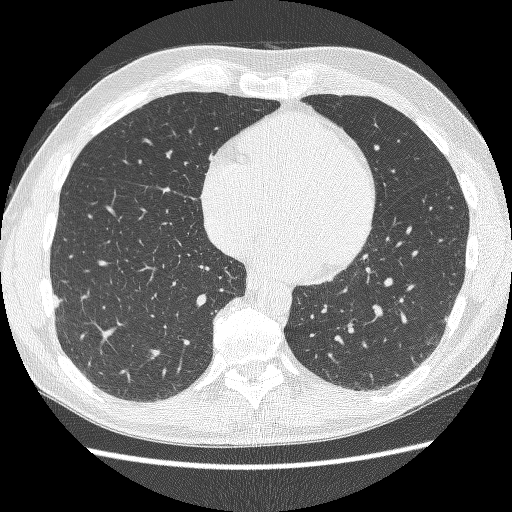
This is axial slice 87 of 252 (slice 1 is the lowest) of a chest CT; the image is 360 mm wide and the slice is 1.25 mm thick. Pulmonary nodule, outlined by two of the four readers. Box on this slice left=52, top=293, right=60, bottom=309, the union of the readers' outlines on this slice; median longest diameter on this slice 10.7 mm (readers' outlines 10.6–10.8 mm). Median ratings and the readers' spread, for the whole nodule: median texture 4.5/5 (readers ranged 4/5 to 5/5 (solid)); median margin 4/5 (readers ranged 3/5 to 5/5 (circumscribed)); median sphericity 2.5/5 (readers ranged 2/5 to 3/5 (ovoid)); calcification absent from both readers; internal structure soft tissue, both readers agreeing; subtlety 3.5/5 at the median of two readers, spread 2–5; median malignancy likelihood 2.5/5 (readers ranged 2–3). Scale key (1–5): texture non-solid→solid, margin indistinct→circumscribed, sphericity linear→round, subtlety extremely subtle→obvious, malignancy likelihood highly unlikely→highly suspicious of cancer. Box edges are in pixels from the top-left corner of the image.
Acquired at 120 kVp and reconstructed with the BONE kernel.